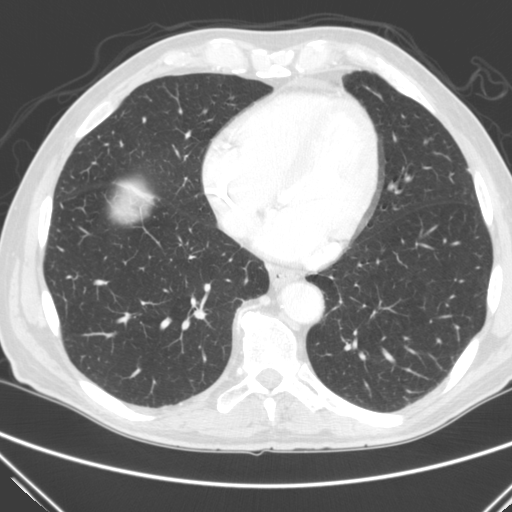
Axial slice 90 of 290 of a chest CT (slice 1 is the lowest), reconstructed with the C kernel at 120 kVp; 2.00 mm slice thickness and 349 mm image width.
Pulmonary nodule, outlined by one of the four readers. Box on this slice left=465, top=168, right=471, bottom=174, that reader's outline on this slice; longest diameter on this slice 5.3 mm. That reader's ratings, for the whole nodule: texture 5/5 (solid); margin 4/5; sphericity 4/5; calcification absent; internal structure soft tissue; subtlety 5/5; malignancy likelihood 3/5. Scale key (1–5): texture non-solid→solid, margin indistinct→circumscribed, sphericity linear→round, subtlety extremely subtle→obvious, malignancy likelihood highly unlikely→highly suspicious of cancer. Box edges are in pixels from the top-left corner of the image.